Chest CT, axial plane, 120 kVp, kernel STANDARD. Slice 374/484 from the bottom of the scan; thickness 1.25 mm; image width 320 mm.
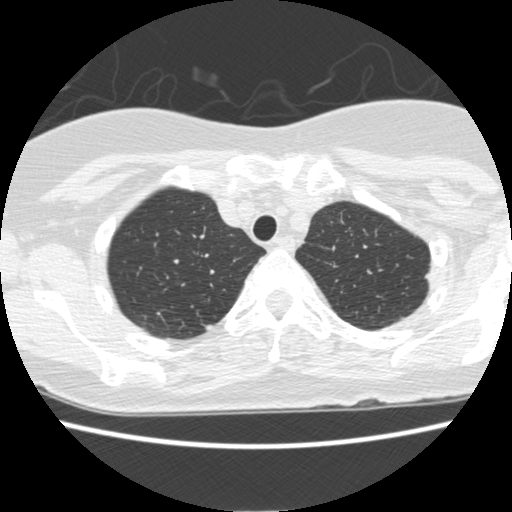
Pulmonary nodule outlined by one of the four readers; box left=205, top=325, right=212, bottom=330 (that reader's outline on this slice); longest diameter on this slice 5.0 mm. Ratings by that reader, for the whole nodule: texture 5/5 (solid); margin 4/5; sphericity 3/5 (ovoid); calcification absent; internal structure soft tissue; subtlety 3/5; malignancy likelihood 1/5. Scale key (1–5): texture non-solid→solid, margin indistinct→circumscribed, sphericity linear→round, subtlety extremely subtle→obvious, malignancy likelihood highly unlikely→highly suspicious of cancer. Box edges are in pixels from the top-left corner of the image.